Chest CT, axial plane, 120 kVp, kernel STANDARD. Slice 353/481 from the bottom of the scan; thickness 1.25 mm; image width 380 mm.
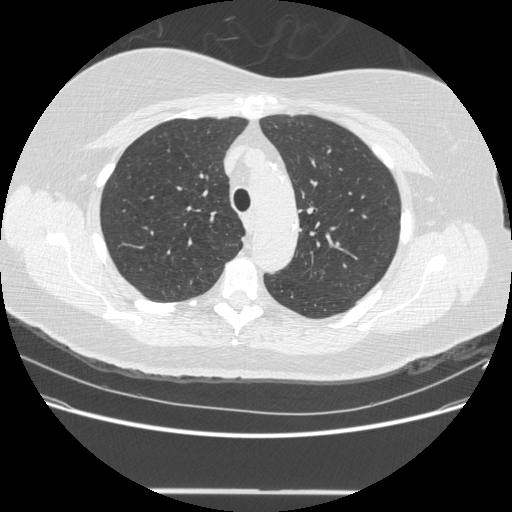
Pulmonary nodule, outlined by three of the four readers, one of them on this slice. Box on this slice left=321, top=270, right=324, bottom=274, the one reader's outline on this slice; longest diameter on this slice 3.7 mm. The readers' prevailing ratings and who disagreed, for the whole nodule: texture split among the readers: 3/5 (part-solid) (one), 4/5 (one), 5/5 (solid) (one); margin split among the readers: 2/5 (one), 3/5 (one), 4/5 (one); sphericity 4/5 by two of three readers; the rest gave 3/5 (ovoid) (one); calcification absent from all three readers; internal structure soft tissue, all three readers agreeing; subtlety split among the readers: 2/5 (one), 3/5 (one), 4/5 (one); malignancy likelihood 3/5 by two of three readers; the rest gave 2/5 (one). Scale key (1–5): texture non-solid→solid, margin indistinct→circumscribed, sphericity linear→round, subtlety extremely subtle→obvious, malignancy likelihood highly unlikely→highly suspicious of cancer. Box edges are in pixels from the top-left corner of the image.